Axial chest CT slice 271 of 557 (counted from the lowest slice); tube voltage 120 kVp, convolution kernel STANDARD; slices 1.25 mm thick, image width 360 mm.
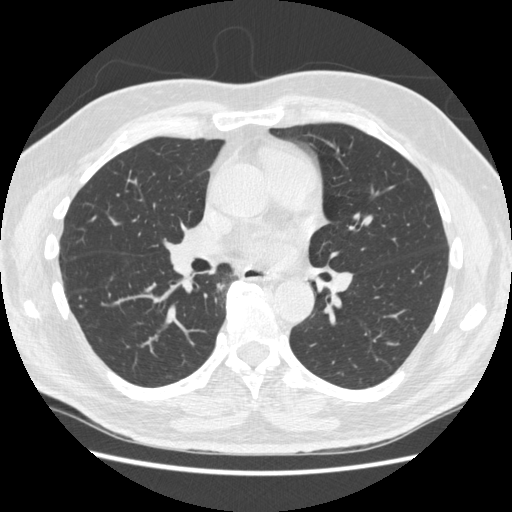
Pulmonary nodule at left=78, top=305, right=83, bottom=310 (box = the union of the readers' outlines on this slice), outlined by two of the four readers; longest diameter on this slice 3.8 mm on average over the two outlines (3.1–4.5 mm). The readers' prevailing ratings and who disagreed, for the whole nodule: texture 5/5 (solid) from both readers; margin 5/5 (circumscribed) from both readers; sphericity split among the readers: 4/5 (one), 5/5 (round) (one); calcification absent, both readers agreeing; internal structure soft tissue from both readers; subtlety split among the readers: 1/5 (one), 4/5 (one); malignancy likelihood split among the readers: 2/5 (one), 3/5 (one). Scale key (1–5): texture non-solid→solid, margin indistinct→circumscribed, sphericity linear→round, subtlety extremely subtle→obvious, malignancy likelihood highly unlikely→highly suspicious of cancer. Box edges are in pixels from the top-left corner of the image.